Axial chest CT slice 104 of 261 (counted from the lowest slice); tube voltage 120 kVp, convolution kernel BONE; slices 1.25 mm thick, image width 300 mm.
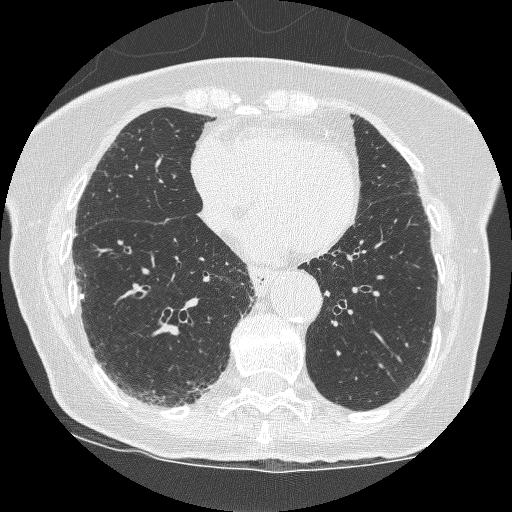
Pulmonary nodule at left=79, top=294, right=84, bottom=300 (box = the union of the readers' outlines on this slice), outlined by all four readers; median longest diameter on this slice 3.6 mm (readers' outlines 3.3–3.9 mm). Median ratings and the readers' spread, for the whole nodule: texture 5/5 (solid) from all four readers; margin 5/5 (circumscribed) from all four readers; median sphericity 4.5/5 (readers ranged 4/5 to 5/5 (round)); calcification: solid calcification (three), absent (one); internal structure soft tissue from all four readers; subtlety 3.5/5 at the median of four readers, spread 3–5; malignancy likelihood 1/5 from all four readers. Scale key (1–5): texture non-solid→solid, margin indistinct→circumscribed, sphericity linear→round, subtlety extremely subtle→obvious, malignancy likelihood highly unlikely→highly suspicious of cancer. Box edges are in pixels from the top-left corner of the image.